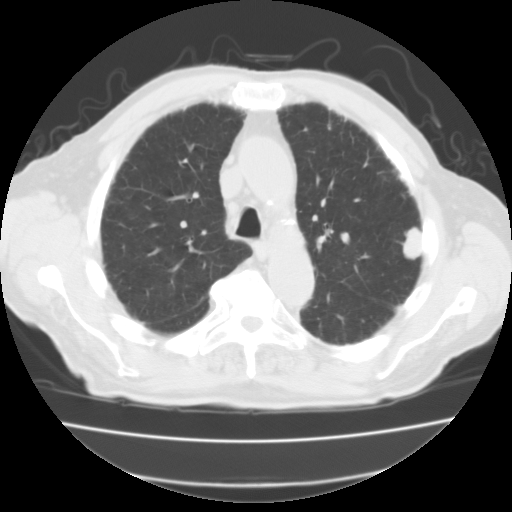
Chest CT, axial plane, 135 kVp, kernel FC01. Slice 72/111 from the bottom of the scan; thickness 3.00 mm; image width 366 mm.
Pulmonary nodule, outlined by all four readers. Box on this slice left=401, top=226, right=423, bottom=261, the union of the readers' outlines on this slice; longest diameter on this slice 24.1 mm on average over the four outlines (23.4–25.2 mm). Ratings, by the readers' most common answer with dissent counted, for the whole nodule: texture 5/5 (solid), all four readers agreeing; margin 5/5 (circumscribed), all four readers agreeing; sphericity 3/5 (ovoid) by three of four readers; the rest gave 5/5 (round) (one); calcification absent, all four readers agreeing; internal structure soft tissue from all four readers; subtlety 5/5, all four readers agreeing; malignancy likelihood split among the readers: 2/5 (one), 3/5 (one), 4/5 (one), 5/5 (one). Scale key (1–5): texture non-solid→solid, margin indistinct→circumscribed, sphericity linear→round, subtlety extremely subtle→obvious, malignancy likelihood highly unlikely→highly suspicious of cancer. Box edges are in pixels from the top-left corner of the image.